Axial chest CT slice 165 of 429 (counted from the lowest slice); tube voltage 120 kVp, convolution kernel STANDARD; slices 1.25 mm thick, image width 360 mm.
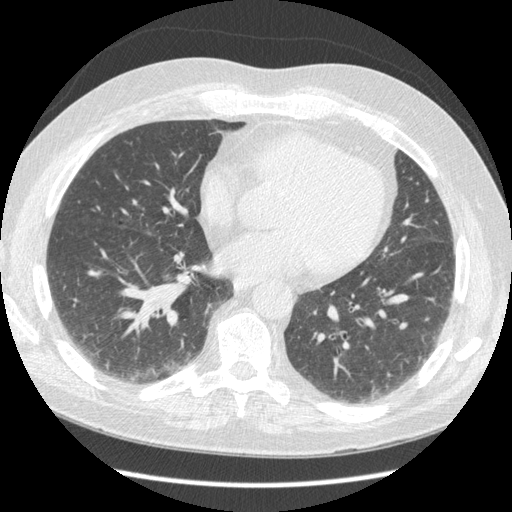
Pulmonary nodule at left=386, top=371, right=392, bottom=377 (box = the union of the readers' outlines on this slice), outlined by all four readers, two of them on this slice; median longest diameter on this slice 4.7 mm (readers' outlines 3.5–6.0 mm). Median ratings and the readers' spread, for the whole nodule: texture 5/5 (solid), all four readers agreeing; margin 4/5 at the median of four readers, spread 3/5 to 5/5 (circumscribed); median sphericity 4/5 (readers ranged 3/5 (ovoid) to 5/5 (round)); calcification absent from all four readers; internal structure soft tissue from all four readers; subtlety 3.5/5 at the median of four readers, spread 3–5; median malignancy likelihood 3/5 (readers ranged 2–4). Scale key (1–5): texture non-solid→solid, margin indistinct→circumscribed, sphericity linear→round, subtlety extremely subtle→obvious, malignancy likelihood highly unlikely→highly suspicious of cancer. Box edges are in pixels from the top-left corner of the image.